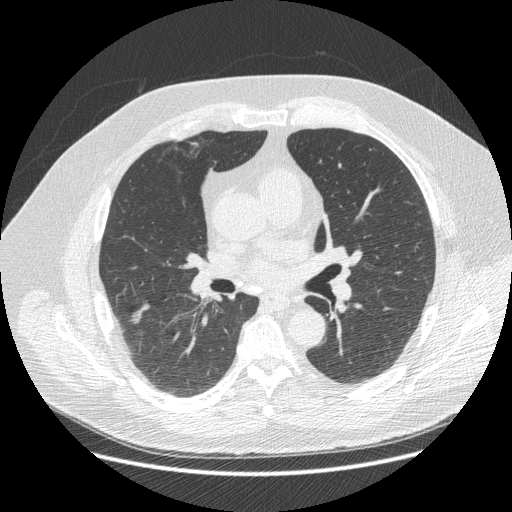
This is axial slice 278 of 477 (slice 1 is the lowest) of a chest CT; the image is 400 mm wide and the slice is 1.25 mm thick. Pulmonary nodule outlined by all four readers; box left=132, top=304, right=150, bottom=323 (the union of the readers' outlines on this slice); longest diameter on this slice 14.7 mm on average over the four outlines (9.4–18.9 mm). The readers' prevailing ratings and who disagreed, for the whole nodule: texture 4/5 by two of four readers; the rest gave 1/5 (non-solid) (one), 5/5 (solid) (one); margin split among the readers: 2/5 (one), 3/5 (one), 4/5 (one), 5/5 (circumscribed) (one); sphericity 2/5 by two of four readers; the rest gave 3/5 (ovoid) (one), 4/5 (one); calcification absent, all four readers agreeing; internal structure soft tissue from all four readers; subtlety 5/5 by two of four readers; the rest gave 3/5 (one), 4/5 (one); malignancy likelihood 4/5 by two of four readers; the rest gave 2/5 (one), 3/5 (one). Scale key (1–5): texture non-solid→solid, margin indistinct→circumscribed, sphericity linear→round, subtlety extremely subtle→obvious, malignancy likelihood highly unlikely→highly suspicious of cancer. Box edges are in pixels from the top-left corner of the image.
Scan settings: 120 kVp, STANDARD reconstruction kernel.